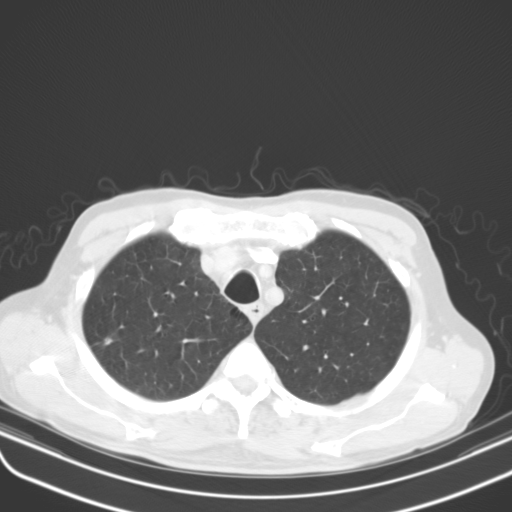
Axial slice 110 of 135 of a chest CT (slice 1 is the lowest), reconstructed with the B31s kernel at 130 kVp; 3.00 mm slice thickness and 364 mm image width.
Pulmonary nodule outlined by one of the four readers; box left=104, top=337, right=113, bottom=345 (that reader's outline on this slice); longest diameter on this slice 7.7 mm. Ratings by that reader, for the whole nodule: texture 5/5 (solid); margin 4/5; sphericity 3/5 (ovoid); calcification absent; internal structure soft tissue; subtlety 5/5; malignancy likelihood 3/5. Scale key (1–5): texture non-solid→solid, margin indistinct→circumscribed, sphericity linear→round, subtlety extremely subtle→obvious, malignancy likelihood highly unlikely→highly suspicious of cancer. Box edges are in pixels from the top-left corner of the image.